One axial slice (109 of 199, counting up from the lowest) of a chest CT acquired at 120 kVp with the B30f kernel; the image is 290 mm wide and the slice is 2.00 mm thick.
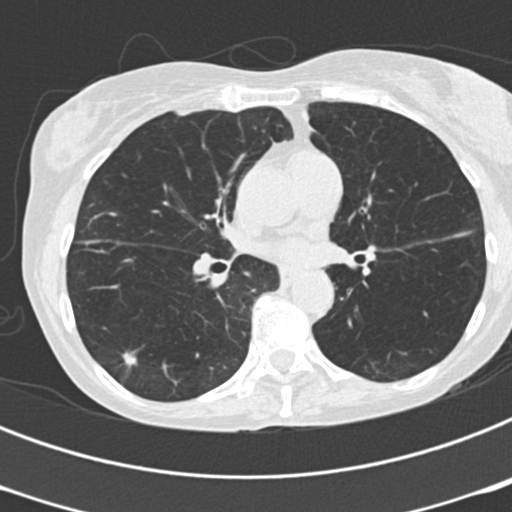
Pulmonary nodule, outlined by all four readers. Box on this slice left=120, top=349, right=138, bottom=368, the union of the readers' outlines on this slice; median longest diameter on this slice 10.5 mm (readers' outlines 8.5–11.8 mm). Ratings, median across the readers with their spread, for the whole nodule: median texture 4/5 (readers ranged 4/5 to 5/5 (solid)); margin 3.5/5 at the median of four readers, spread 2/5 to 4/5; median sphericity 3.5/5 (readers ranged 2/5 to 5/5 (round)); calcification absent, all four readers agreeing; internal structure soft tissue, all four readers agreeing; median subtlety 4.5/5 (readers ranged 3–5); median malignancy likelihood 4.5/5 (readers ranged 3–5). Scale key (1–5): texture non-solid→solid, margin indistinct→circumscribed, sphericity linear→round, subtlety extremely subtle→obvious, malignancy likelihood highly unlikely→highly suspicious of cancer. Box edges are in pixels from the top-left corner of the image.